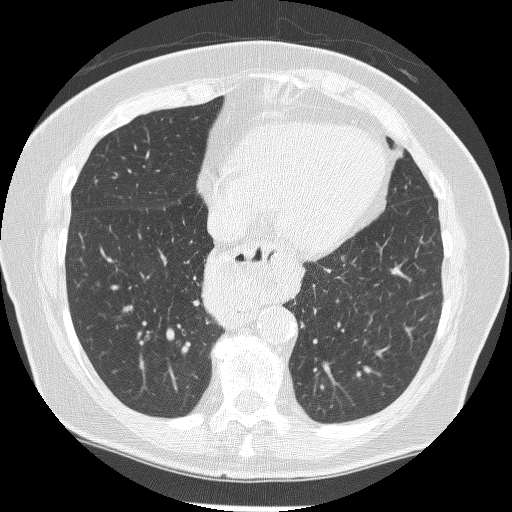
One axial slice (89 of 240, counting up from the lowest) of a chest CT acquired at 120 kVp with the BONE kernel; the image is 309 mm wide and the slice is 1.25 mm thick.
Pulmonary nodule outlined by three of the four readers; box left=389, top=265, right=410, bottom=281 (the union of the readers' outlines on this slice); longest diameter on this slice 10.5 mm on average over the three outlines (6.5–13.2 mm). The readers' prevailing ratings and who disagreed, for the whole nodule: texture 5/5 (solid) from all three readers; most readers (two of three) put margin at 5/5 (circumscribed), others 4/5 (one); sphericity 2/5 from all three readers; calcification absent, all three readers agreeing; internal structure soft tissue, all three readers agreeing; most readers (two of three) put subtlety at 4/5, others 2/5 (one); most readers (two of three) put malignancy likelihood at 4/5, others 5/5 (one). Scale key (1–5): texture non-solid→solid, margin indistinct→circumscribed, sphericity linear→round, subtlety extremely subtle→obvious, malignancy likelihood highly unlikely→highly suspicious of cancer. Box edges are in pixels from the top-left corner of the image.